Chest CT, axial plane, 120 kVp, kernel STANDARD. Slice 112/232 from the bottom of the scan; thickness 1.25 mm; image width 380 mm.
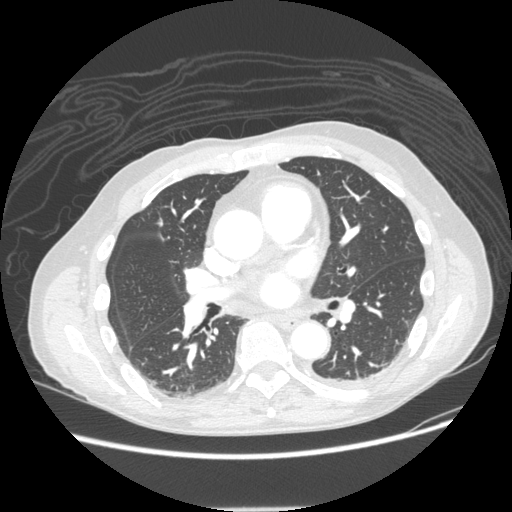
Pulmonary nodule outlined by all four readers, one of them on this slice; box left=155, top=218, right=163, bottom=226 (the one reader's outline on this slice); longest diameter on this slice 6.6 mm. Ratings, by the readers' most common answer with dissent counted, for the whole nodule: texture 5/5 (solid) from all four readers; most readers (three of four) put margin at 5/5 (circumscribed), others 4/5 (one); sphericity split among the readers: 4/5 (two), 5/5 (round) (two); calcification split among the readers: solid calcification (two), central calcification (two); internal structure soft tissue from all four readers; subtlety 5/5 by three of four readers; the rest gave 4/5 (one); malignancy likelihood 1/5, all four readers agreeing. Scale key (1–5): texture non-solid→solid, margin indistinct→circumscribed, sphericity linear→round, subtlety extremely subtle→obvious, malignancy likelihood highly unlikely→highly suspicious of cancer. Box edges are in pixels from the top-left corner of the image.